Axial slice 79 of 115 of a chest CT (slice 1 is the lowest), reconstructed with the B31s kernel at 130 kVp; 3.00 mm slice thickness and 298 mm image width.
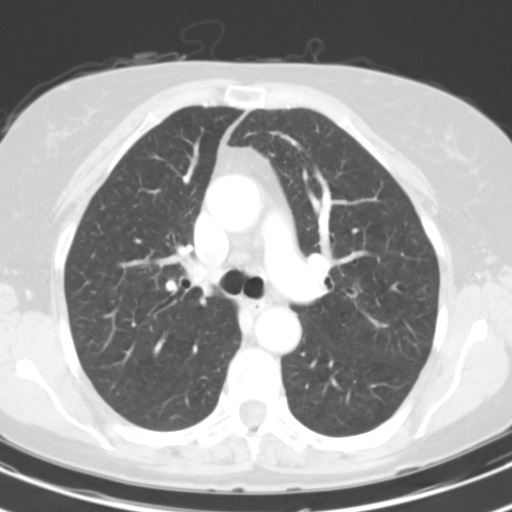
Pulmonary nodule, outlined by two of the four readers. Box on this slice left=351, top=281, right=363, bottom=293, the union of the readers' outlines on this slice; median longest diameter on this slice 7.0 mm (readers' outlines 6.5–7.5 mm). Ratings, median across the readers with their spread, for the whole nodule: texture 3/5 (part-solid), both readers agreeing; margin 1/5 (indistinct), both readers agreeing; sphericity 3.5/5 at the median of two readers, spread 3/5 (ovoid) to 4/5; calcification absent from both readers; internal structure soft tissue, both readers agreeing; subtlety 4.5/5 at the median of two readers, spread 4–5; malignancy likelihood 3/5, both readers agreeing. Scale key (1–5): texture non-solid→solid, margin indistinct→circumscribed, sphericity linear→round, subtlety extremely subtle→obvious, malignancy likelihood highly unlikely→highly suspicious of cancer. Box edges are in pixels from the top-left corner of the image.